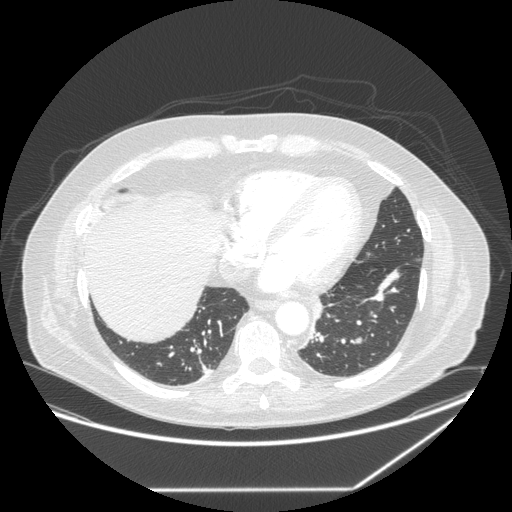
Chest CT, axial plane, 120 kVp, kernel STANDARD. Slice 97/258 from the bottom of the scan; thickness 1.25 mm; image width 440 mm.
Pulmonary nodule outlined by all four readers; box left=350, top=336, right=363, bottom=344 (the union of the readers' outlines on this slice); longest diameter on this slice 8.1 mm on average over the four outlines (5.5–11.2 mm). Ratings, by the readers' most common answer with dissent counted, for the whole nodule: texture 5/5 (solid), all four readers agreeing; margin split among the readers: 4/5 (two), 5/5 (circumscribed) (two); most readers (three of four) put sphericity at 5/5 (round), others 4/5 (one); calcification absent from all four readers; internal structure soft tissue from all four readers; subtlety 4/5 by three of four readers; the rest gave 3/5 (one); malignancy likelihood 4/5 by two of four readers; the rest gave 2/5 (one), 3/5 (one). Scale key (1–5): texture non-solid→solid, margin indistinct→circumscribed, sphericity linear→round, subtlety extremely subtle→obvious, malignancy likelihood highly unlikely→highly suspicious of cancer. Box edges are in pixels from the top-left corner of the image.